Axial slice 91 of 252 of a chest CT (slice 1 is the lowest), reconstructed with the BONE kernel at 120 kVp; 1.25 mm slice thickness and 360 mm image width.
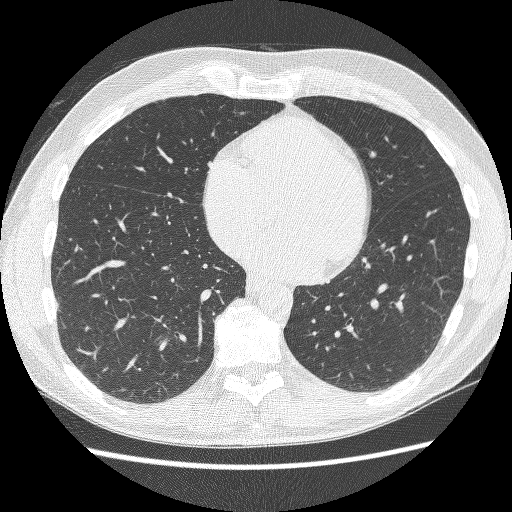
Pulmonary nodule outlined by two of the four readers, one of them on this slice; box left=55, top=300, right=59, bottom=311 (the one reader's outline on this slice); longest diameter on this slice 7.9 mm. Ratings, by the readers' most common answer with dissent counted, for the whole nodule: texture split among the readers: 4/5 (one), 5/5 (solid) (one); margin split among the readers: 3/5 (one), 5/5 (circumscribed) (one); sphericity split among the readers: 2/5 (one), 3/5 (ovoid) (one); calcification absent from both readers; internal structure soft tissue, both readers agreeing; subtlety split among the readers: 2/5 (one), 5/5 (one); malignancy likelihood split among the readers: 2/5 (one), 3/5 (one). Scale key (1–5): texture non-solid→solid, margin indistinct→circumscribed, sphericity linear→round, subtlety extremely subtle→obvious, malignancy likelihood highly unlikely→highly suspicious of cancer. Box edges are in pixels from the top-left corner of the image.